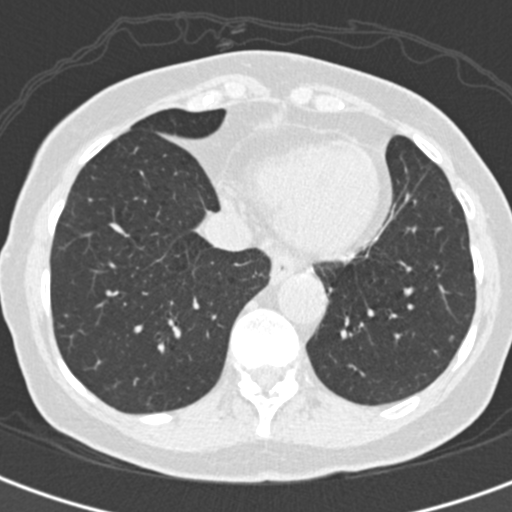
Axial chest CT slice 63 of 193 (counted from the lowest slice); 2.00 mm thick, image width 280 mm. Pulmonary nodule outlined by all four readers, two of them on this slice; box left=448, top=335, right=454, bottom=341 (the union of the readers' outlines on this slice); longest diameter on this slice 3.3 mm on average over the two outlines (2.7–3.9 mm). Ratings, by the readers' most common answer with dissent counted, for the whole nodule: most readers (three of four) put texture at 5/5 (solid), others 3/5 (part-solid) (one); margin split among the readers: 4/5 (two), 5/5 (circumscribed) (two); sphericity 3/5 (ovoid) by two of four readers; the rest gave 4/5 (one), 5/5 (round) (one); calcification absent, all four readers agreeing; internal structure soft tissue, all four readers agreeing; subtlety 3/5 by two of four readers; the rest gave 2/5 (one), 4/5 (one); malignancy likelihood 3/5 by two of four readers; the rest gave 2/5 (one), 4/5 (one). Scale key (1–5): texture non-solid→solid, margin indistinct→circumscribed, sphericity linear→round, subtlety extremely subtle→obvious, malignancy likelihood highly unlikely→highly suspicious of cancer. Box edges are in pixels from the top-left corner of the image.
Scan settings: 120 kVp, B30f reconstruction kernel.